One axial slice (214 of 273, counting up from the lowest) of a chest CT acquired at 120 kVp with the BONE kernel; the image is 360 mm wide and the slice is 1.25 mm thick.
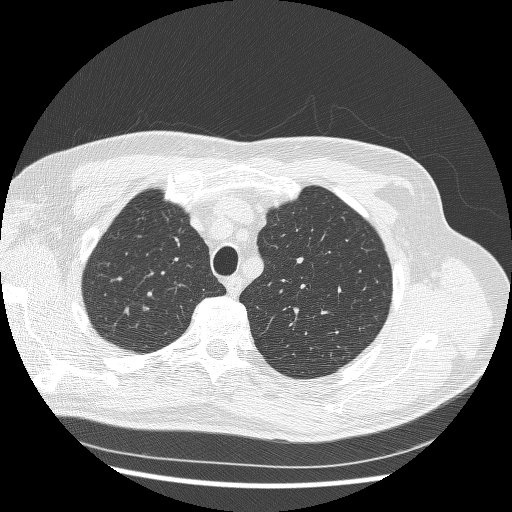
Pulmonary nodule, outlined by one of the four readers. Box on this slice left=104, top=333, right=108, bottom=338, that reader's outline on this slice; longest diameter on this slice 4.1 mm. That reader's ratings, for the whole nodule: texture 1/5 (non-solid); margin 1/5 (indistinct); sphericity 4/5; calcification absent; internal structure soft tissue; subtlety 2/5; malignancy likelihood 3/5. Scale key (1–5): texture non-solid→solid, margin indistinct→circumscribed, sphericity linear→round, subtlety extremely subtle→obvious, malignancy likelihood highly unlikely→highly suspicious of cancer. Box edges are in pixels from the top-left corner of the image.